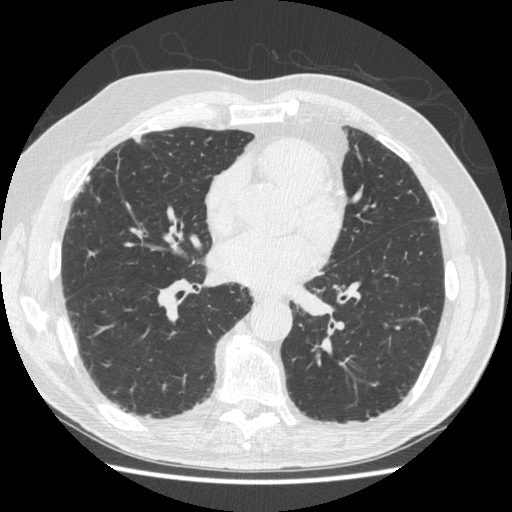
One axial slice (231 of 497, counting up from the lowest) of a chest CT acquired at 120 kVp with the STANDARD kernel; the image is 360 mm wide and the slice is 1.25 mm thick.
Pulmonary nodule, outlined by all four readers, one of them on this slice. Box on this slice left=132, top=135, right=142, bottom=143, the one reader's outline on this slice; longest diameter on this slice 8.2 mm. The readers' prevailing ratings and who disagreed, for the whole nodule: most readers (three of four) put texture at 5/5 (solid), others 1/5 (non-solid) (one); margin 3/5 by two of four readers; the rest gave 2/5 (one), 4/5 (one); sphericity 3/5 (ovoid) by two of four readers; the rest gave 4/5 (one), 5/5 (round) (one); calcification absent from all four readers; internal structure soft tissue, all four readers agreeing; subtlety 4/5 by two of four readers; the rest gave 1/5 (one), 5/5 (one); malignancy likelihood 3/5 by two of four readers; the rest gave 2/5 (one), 4/5 (one). Scale key (1–5): texture non-solid→solid, margin indistinct→circumscribed, sphericity linear→round, subtlety extremely subtle→obvious, malignancy likelihood highly unlikely→highly suspicious of cancer. Box edges are in pixels from the top-left corner of the image.